One axial slice (251 of 425, counting up from the lowest) of a chest CT acquired at 120 kVp with the B30f kernel; the image is 276 mm wide and the slice is 0.75 mm thick.
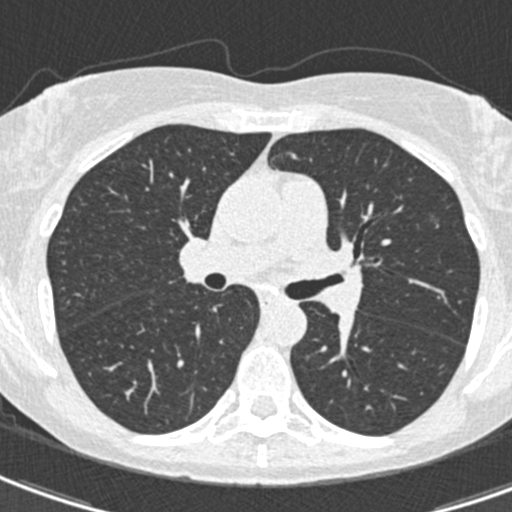
No nodule 3 mm or larger was outlined here by any reader.